Axial slice 41 of 110 of a chest CT (slice 1 is the lowest), reconstructed with the FC01 kernel at 135 kVp; 3.00 mm slice thickness and 375 mm image width.
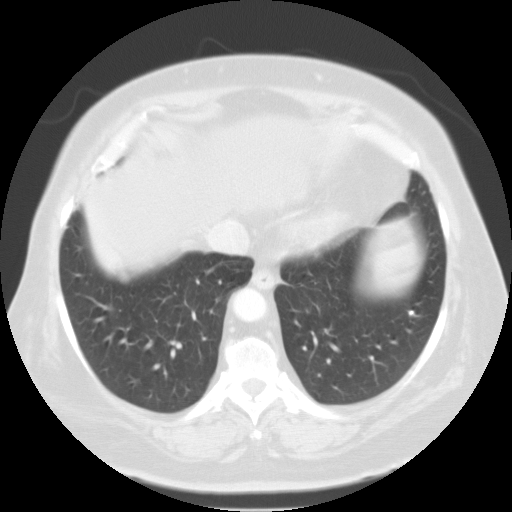
Pulmonary nodule at left=409, top=310, right=414, bottom=316 (box = the union of the readers' outlines on this slice), outlined by two of the four readers; longest diameter on this slice 4.7 mm on average over the two outlines (4.7 mm). The readers' prevailing ratings and who disagreed, for the whole nodule: texture 5/5 (solid) from both readers; margin 5/5 (circumscribed) from both readers; sphericity split among the readers: 4/5 (one), 5/5 (round) (one); calcification solid calcification, both readers agreeing; internal structure soft tissue from both readers; subtlety split among the readers: 3/5 (one), 5/5 (one); malignancy likelihood 1/5, both readers agreeing. Scale key (1–5): texture non-solid→solid, margin indistinct→circumscribed, sphericity linear→round, subtlety extremely subtle→obvious, malignancy likelihood highly unlikely→highly suspicious of cancer. Box edges are in pixels from the top-left corner of the image.